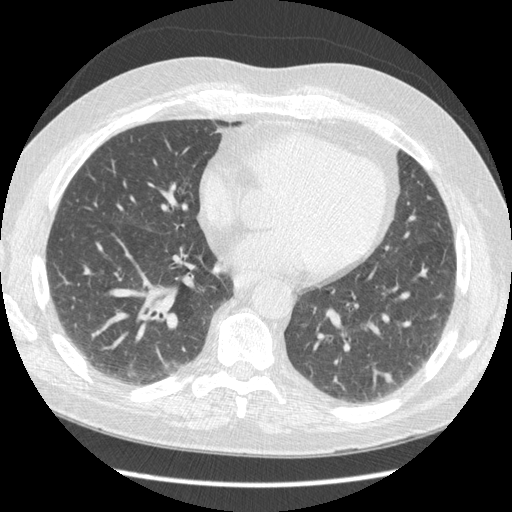
Chest CT, axial plane, 120 kVp, kernel STANDARD. Slice 161/429 from the bottom of the scan; thickness 1.25 mm; image width 360 mm.
Pulmonary nodule outlined by all four readers; box left=384, top=372, right=396, bottom=384 (the union of the readers' outlines on this slice); longest diameter on this slice 7.8 mm on average over the four outlines (5.8–11.4 mm). The readers' prevailing ratings and who disagreed, for the whole nodule: texture 5/5 (solid), all four readers agreeing; margin 4/5 by two of four readers; the rest gave 3/5 (one), 5/5 (circumscribed) (one); sphericity 4/5 by two of four readers; the rest gave 3/5 (ovoid) (one), 5/5 (round) (one); calcification absent from all four readers; internal structure soft tissue from all four readers; subtlety 3/5 by two of four readers; the rest gave 4/5 (one), 5/5 (one); malignancy likelihood 3/5 by two of four readers; the rest gave 2/5 (one), 4/5 (one). Scale key (1–5): texture non-solid→solid, margin indistinct→circumscribed, sphericity linear→round, subtlety extremely subtle→obvious, malignancy likelihood highly unlikely→highly suspicious of cancer. Box edges are in pixels from the top-left corner of the image.